Axial chest CT slice 85 of 214 (counted from the lowest slice); tube voltage 120 kVp, convolution kernel LUNG; slices 1.25 mm thick, image width 420 mm.
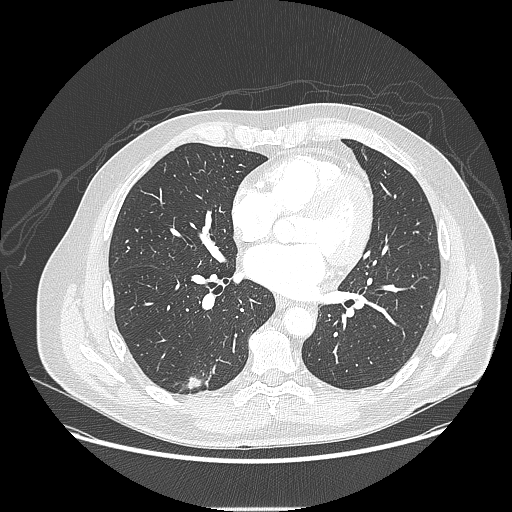
Pulmonary nodule outlined by all four readers, three of them on this slice; box left=185, top=376, right=202, bottom=390 (the union of the readers' outlines on this slice); longest diameter on this slice 13.3 mm on average over the three outlines (12.2–14.8 mm). The readers' prevailing ratings and who disagreed, for the whole nodule: texture 5/5 (solid) by three of four readers; the rest gave 4/5 (one); most readers (three of four) put margin at 4/5, others 1/5 (indistinct) (one); sphericity split among the readers: 2/5 (two), 3/5 (ovoid) (two); calcification absent, all four readers agreeing; internal structure soft tissue, all four readers agreeing; subtlety split among the readers: 4/5 (two), 5/5 (two); most readers (three of four) put malignancy likelihood at 4/5, others 3/5 (one). Scale key (1–5): texture non-solid→solid, margin indistinct→circumscribed, sphericity linear→round, subtlety extremely subtle→obvious, malignancy likelihood highly unlikely→highly suspicious of cancer. Box edges are in pixels from the top-left corner of the image.